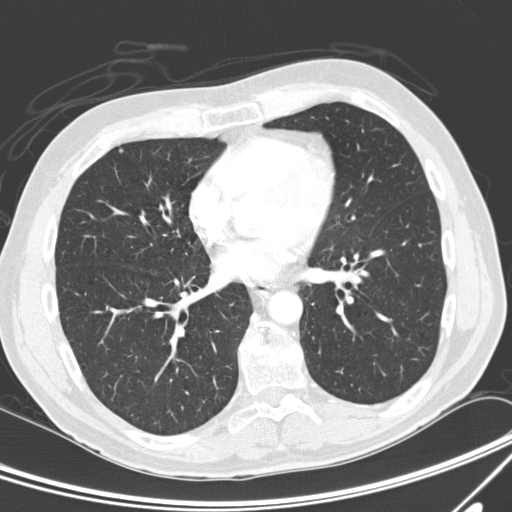
Chest CT, axial plane, 120 kVp, kernel D. Slice 115/300 from the bottom of the scan; thickness 2.00 mm; image width 347 mm.
Pulmonary nodule outlined by three of the four readers; box left=119, top=148, right=124, bottom=153 (the union of the readers' outlines on this slice); longest diameter on this slice 3.6 mm on average over the three outlines (2.9–4.0 mm). The readers' prevailing ratings and who disagreed, for the whole nodule: texture 5/5 (solid), all three readers agreeing; margin 5/5 (circumscribed) by two of three readers; the rest gave 4/5 (one); sphericity 5/5 (round) by two of three readers; the rest gave 4/5 (one); calcification absent, all three readers agreeing; internal structure soft tissue, all three readers agreeing; subtlety 5/5 by two of three readers; the rest gave 4/5 (one); malignancy likelihood 2/5 by two of three readers; the rest gave 3/5 (one). Scale key (1–5): texture non-solid→solid, margin indistinct→circumscribed, sphericity linear→round, subtlety extremely subtle→obvious, malignancy likelihood highly unlikely→highly suspicious of cancer. Box edges are in pixels from the top-left corner of the image.